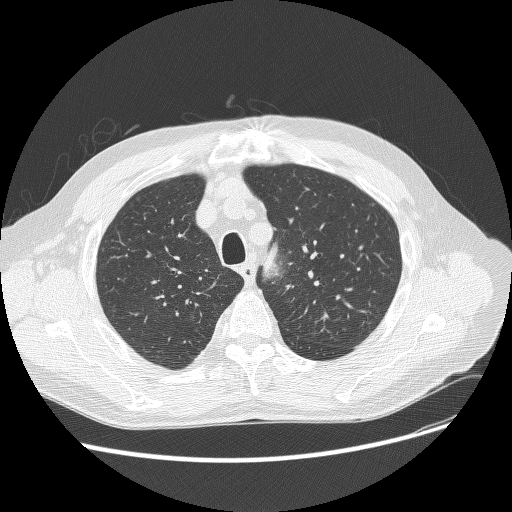
Chest CT, axial plane, 120 kVp, kernel BONE. Slice 214/268 from the bottom of the scan; thickness 1.25 mm; image width 380 mm.
Pulmonary nodule outlined by three of the four readers, one of them on this slice; box left=189, top=313, right=194, bottom=320 (the one reader's outline on this slice); longest diameter on this slice 5.7 mm. Median ratings and the readers' spread, for the whole nodule: texture 1/5 (non-solid) from all three readers; median margin 1/5 (indistinct) (readers ranged 1/5 (indistinct) to 3/5); sphericity 3/5 (ovoid) at the median of three readers, spread 2/5 to 4/5; calcification absent, all three readers agreeing; internal structure soft tissue, all three readers agreeing; subtlety 1/5 from all three readers; malignancy likelihood 3/5 from all three readers. Scale key (1–5): texture non-solid→solid, margin indistinct→circumscribed, sphericity linear→round, subtlety extremely subtle→obvious, malignancy likelihood highly unlikely→highly suspicious of cancer. Box edges are in pixels from the top-left corner of the image.